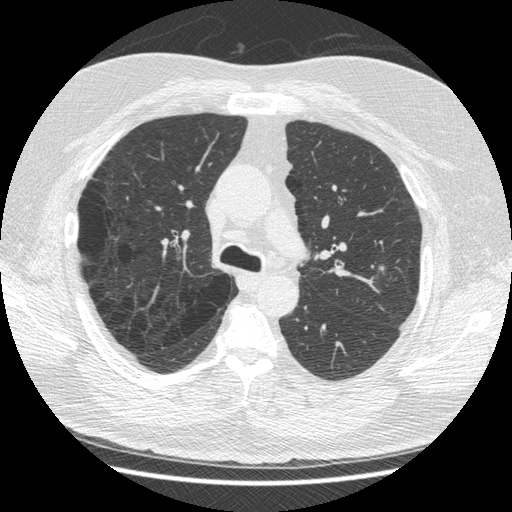
Chest CT, axial plane, 120 kVp, kernel STANDARD. Slice 313/487 from the bottom of the scan; thickness 1.25 mm; image width 360 mm.
Pulmonary nodule outlined by two of the four readers; box left=378, top=265, right=385, bottom=274 (the union of the readers' outlines on this slice); median longest diameter on this slice 6.6 mm (readers' outlines 6.0–7.2 mm). Median ratings and the readers' spread, for the whole nodule: texture 3.5/5 at the median of two readers, spread 3/5 (part-solid) to 4/5; margin 3/5 at the median of two readers, spread 2/5 to 4/5; sphericity 3/5 (ovoid) from both readers; calcification absent from both readers; internal structure soft tissue from both readers; subtlety 2.5/5 at the median of two readers, spread 2–3; malignancy likelihood 3.5/5 at the median of two readers, spread 3–4. Scale key (1–5): texture non-solid→solid, margin indistinct→circumscribed, sphericity linear→round, subtlety extremely subtle→obvious, malignancy likelihood highly unlikely→highly suspicious of cancer. Box edges are in pixels from the top-left corner of the image.